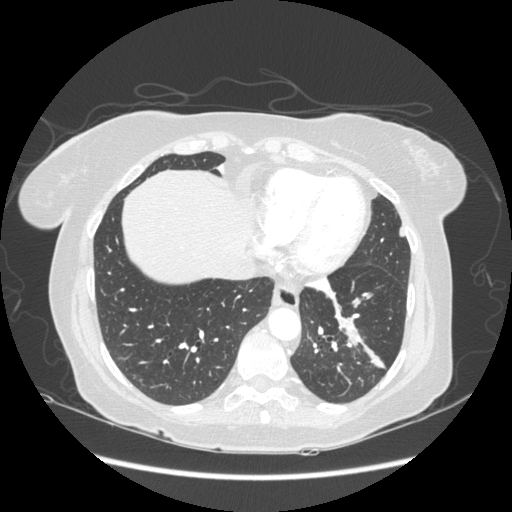
Axial slice 69 of 230 of a chest CT (slice 1 is the lowest), reconstructed with the STANDARD kernel at 120 kVp; 1.25 mm slice thickness and 380 mm image width.
Pulmonary nodule, outlined by all four readers, two of them on this slice. Box on this slice left=364, top=345, right=385, bottom=369, the union of the readers' outlines on this slice; longest diameter on this slice 22.1–22.6 mm across the two outlines. Ratings across the readers, for the whole nodule: texture 5/5 (solid) from all four readers; margin from 3/5 to 5/5 (circumscribed) across the four readers; sphericity from 3/5 (ovoid) to 5/5 (round) across the four readers; calcification absent from all four readers; internal structure soft tissue, all four readers agreeing; subtlety 5/5 from all four readers; malignancy likelihood from 3/5 to 5/5 across the four readers. Scale key (1–5): texture non-solid→solid, margin indistinct→circumscribed, sphericity linear→round, subtlety extremely subtle→obvious, malignancy likelihood highly unlikely→highly suspicious of cancer. Box edges are in pixels from the top-left corner of the image.